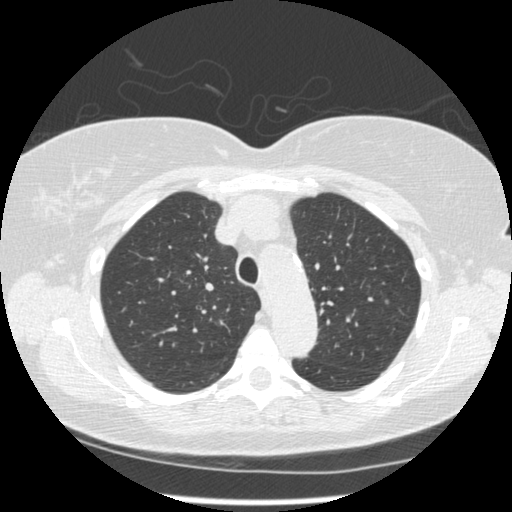
One axial slice (362 of 490, counting up from the lowest) of a chest CT acquired at 120 kVp with the STANDARD kernel; the image is 330 mm wide and the slice is 1.25 mm thick.
Pulmonary nodule outlined by two of the four readers; box left=384, top=299, right=390, bottom=305 (the union of the readers' outlines on this slice); median longest diameter on this slice 4.2 mm (readers' outlines 4.1–4.3 mm). Ratings, median across the readers with their spread, for the whole nodule: texture 5/5 (solid), both readers agreeing; median margin 4/5 (readers ranged 3/5 to 5/5 (circumscribed)); sphericity 4.5/5 at the median of two readers, spread 4/5 to 5/5 (round); calcification absent, both readers agreeing; internal structure soft tissue, both readers agreeing; subtlety 4/5 at the median of two readers, spread 3–5; malignancy likelihood 3/5, both readers agreeing. Scale key (1–5): texture non-solid→solid, margin indistinct→circumscribed, sphericity linear→round, subtlety extremely subtle→obvious, malignancy likelihood highly unlikely→highly suspicious of cancer. Box edges are in pixels from the top-left corner of the image.